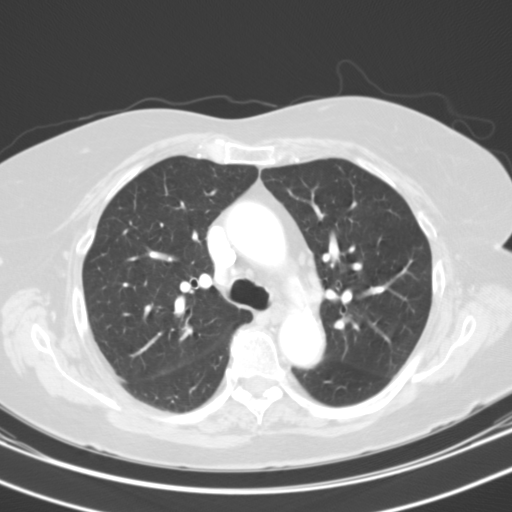
This is axial slice 73 of 109 (slice 1 is the lowest) of a chest CT; the image is 322 mm wide and the slice is 3.00 mm thick. Pulmonary nodule, outlined by all four readers, two of them on this slice. Box on this slice left=179, top=324, right=194, bottom=336, the union of the readers' outlines on this slice; the two outlines give a longest diameter on this slice between 9.2 and 9.6 mm. The readers' ratings, as ranges where they differ, for the whole nodule: texture 5/5 (solid), all four readers agreeing; margin from 4/5 to 5/5 (circumscribed) across the four readers; sphericity from 4/5 to 5/5 (round) across the four readers; calcification absent from all four readers; internal structure soft tissue from all four readers; subtlety 5/5, all four readers agreeing; malignancy likelihood 3–5/5 (the readers disagree). Scale key (1–5): texture non-solid→solid, margin indistinct→circumscribed, sphericity linear→round, subtlety extremely subtle→obvious, malignancy likelihood highly unlikely→highly suspicious of cancer. Box edges are in pixels from the top-left corner of the image.
Acquired at 130 kVp and reconstructed with the B31s kernel.